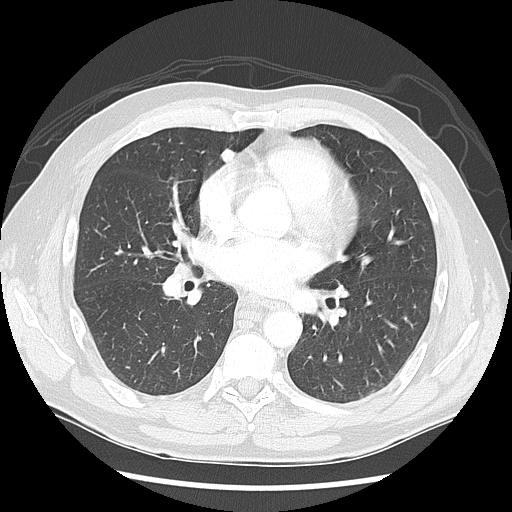
One axial slice (76 of 139, counting up from the lowest) of a chest CT acquired at 120 kVp with the LUNG kernel; the image is 360 mm wide and the slice is 2.50 mm thick.
Pulmonary nodule at left=221, top=148, right=236, bottom=163 (box = the union of the readers' outlines on this slice), outlined by all four readers; median longest diameter on this slice 10.8 mm (readers' outlines 9.6–11.1 mm). Median ratings and the readers' spread, for the whole nodule: texture 5/5 (solid), all four readers agreeing; median margin 4.5/5 (readers ranged 4/5 to 5/5 (circumscribed)); sphericity 4.5/5 at the median of four readers, spread 4/5 to 5/5 (round); calcification: absent (three), solid calcification (one); internal structure soft tissue, all four readers agreeing; subtlety 4.5/5 at the median of four readers, spread 3–5; median malignancy likelihood 2.5/5 (readers ranged 1–3). Scale key (1–5): texture non-solid→solid, margin indistinct→circumscribed, sphericity linear→round, subtlety extremely subtle→obvious, malignancy likelihood highly unlikely→highly suspicious of cancer. Box edges are in pixels from the top-left corner of the image.